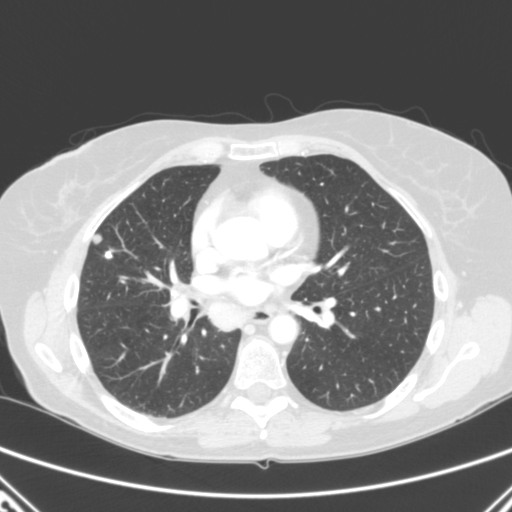
Chest CT, axial plane, 120 kVp, kernel B. Slice 144/280 from the bottom of the scan; thickness 2.00 mm; image width 346 mm.
Two pulmonary nodules on this slice, listed from the image's left to its right. (1) Pulmonary nodule, outlined by all four readers. Box on this slice left=92, top=234, right=103, bottom=244, the union of the readers' outlines on this slice; median longest diameter on this slice 7.9 mm (readers' outlines 7.3–8.2 mm). Ratings, median across the readers with their spread, for the whole nodule: median texture 5/5 (solid) (readers ranged 4/5 to 5/5 (solid)); median margin 5/5 (circumscribed) (readers ranged 4/5 to 5/5 (circumscribed)); median sphericity 4/5 (readers ranged 3/5 (ovoid) to 5/5 (round)); calcification absent from all four readers; internal structure soft tissue, all four readers agreeing; median subtlety 4.5/5 (readers ranged 4–5); median malignancy likelihood 4/5 (readers ranged 3–4). (2) Pulmonary nodule, outlined by all four readers. Box on this slice left=104, top=251, right=113, bottom=259, the union of the readers' outlines on this slice; longest diameter on this slice 5.7 mm on average over the four outlines (4.8–6.4 mm). Ratings, by the readers' most common answer with dissent counted, for the whole nodule: texture 5/5 (solid), all four readers agreeing; margin split among the readers: 4/5 (two), 5/5 (circumscribed) (two); sphericity 4/5 by two of four readers; the rest gave 3/5 (ovoid) (one), 5/5 (round) (one); calcification solid calcification by three of four readers, central calcification (one); internal structure soft tissue, all four readers agreeing; subtlety 5/5, all four readers agreeing; malignancy likelihood 1/5, all four readers agreeing. Scale key (1–5): texture non-solid→solid, margin indistinct→circumscribed, sphericity linear→round, subtlety extremely subtle→obvious, malignancy likelihood highly unlikely→highly suspicious of cancer. Box edges are in pixels from the top-left corner of the image.